Axial slice 175 of 290 of a chest CT (slice 1 is the lowest), reconstructed with the D kernel at 120 kVp; 2.00 mm slice thickness and 332 mm image width.
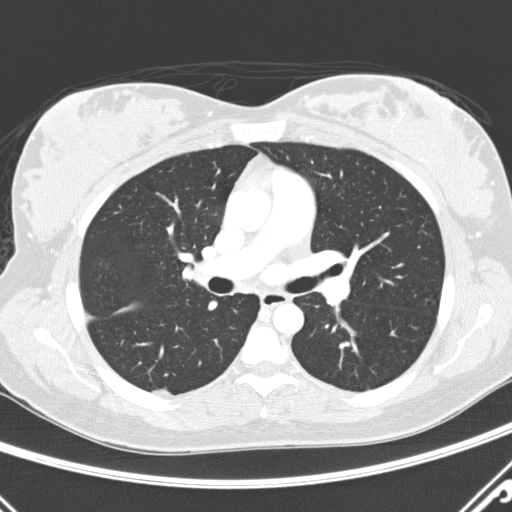
Pulmonary nodule outlined by one of the four readers; box left=152, top=386, right=174, bottom=397 (that reader's outline on this slice); longest diameter on this slice 14.5 mm. That reader's ratings, for the whole nodule: texture 5/5 (solid); margin 5/5 (circumscribed); sphericity 3/5 (ovoid); calcification absent; internal structure soft tissue; subtlety 5/5; malignancy likelihood 3/5. Scale key (1–5): texture non-solid→solid, margin indistinct→circumscribed, sphericity linear→round, subtlety extremely subtle→obvious, malignancy likelihood highly unlikely→highly suspicious of cancer. Box edges are in pixels from the top-left corner of the image.